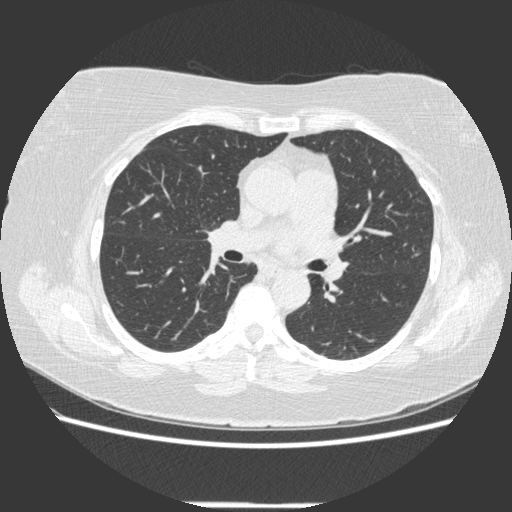
One axial slice (254 of 452, counting up from the lowest) of a chest CT acquired at 120 kVp with the STANDARD kernel; the image is 360 mm wide and the slice is 1.25 mm thick.
This slice carries no reader outline of a nodule 3 mm or larger.